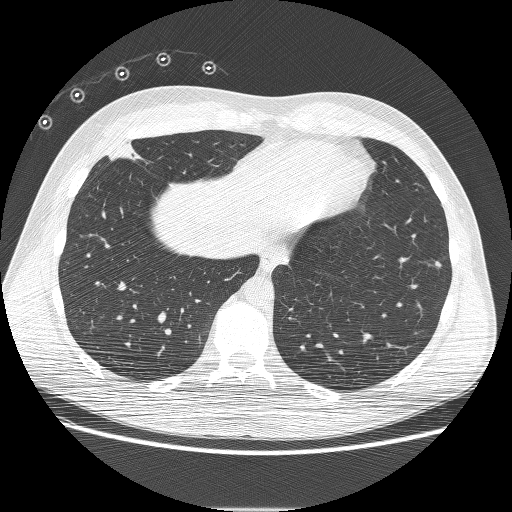
Axial slice 58 of 230 of a chest CT (slice 1 is the lowest), reconstructed with the BONE kernel at 120 kVp; 1.25 mm slice thickness and 375 mm image width.
Two pulmonary nodules on this slice, listed from the image's left to its right. (1) Pulmonary nodule outlined by all four readers; box left=108, top=140, right=141, bottom=162 (the union of the readers' outlines on this slice); median longest diameter on this slice 23.6 mm (readers' outlines 20.8–24.6 mm). Ratings, median across the readers with their spread, for the whole nodule: texture 5/5 (solid), all four readers agreeing; median margin 4.5/5 (readers ranged 3/5 to 5/5 (circumscribed)); median sphericity 3.5/5 (readers ranged 3/5 (ovoid) to 4/5); calcification absent from all four readers; internal structure soft tissue from all four readers; subtlety 5/5, all four readers agreeing; malignancy likelihood 5/5 at the median of four readers, spread 4–5. (2) Pulmonary nodule, outlined by one of the four readers. Box on this slice left=435, top=261, right=442, bottom=268, that reader's outline on this slice; longest diameter on this slice 6.3 mm. That reader's ratings, for the whole nodule: texture 5/5 (solid); margin 5/5 (circumscribed); sphericity 4/5; calcification absent; internal structure soft tissue; subtlety 2/5; malignancy likelihood 3/5. Scale key (1–5): texture non-solid→solid, margin indistinct→circumscribed, sphericity linear→round, subtlety extremely subtle→obvious, malignancy likelihood highly unlikely→highly suspicious of cancer. Box edges are in pixels from the top-left corner of the image.